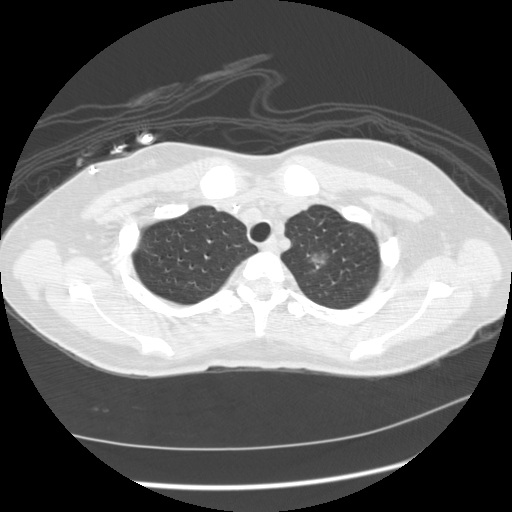
This is axial slice 172 of 209 (slice 1 is the lowest) of a chest CT; the image is 355 mm wide and the slice is 1.25 mm thick. Pulmonary nodule outlined by all four readers, three of them on this slice; box left=307, top=250, right=330, bottom=270 (the union of the readers' outlines on this slice); longest diameter on this slice 14.1 mm on average over the three outlines (10.8–17.4 mm). The readers' prevailing ratings and who disagreed, for the whole nodule: texture 4/5 by three of four readers; the rest gave 5/5 (solid) (one); margin split among the readers: 3/5 (two), 4/5 (two); sphericity split among the readers: 2/5 (one), 3/5 (ovoid) (one), 4/5 (one), 5/5 (round) (one); calcification absent from all four readers; internal structure soft tissue, all four readers agreeing; subtlety 5/5 from all four readers; malignancy likelihood 5/5 by two of four readers; the rest gave 3/5 (one), 4/5 (one). Scale key (1–5): texture non-solid→solid, margin indistinct→circumscribed, sphericity linear→round, subtlety extremely subtle→obvious, malignancy likelihood highly unlikely→highly suspicious of cancer. Box edges are in pixels from the top-left corner of the image.
Tube voltage 120 kVp; convolution kernel STANDARD.